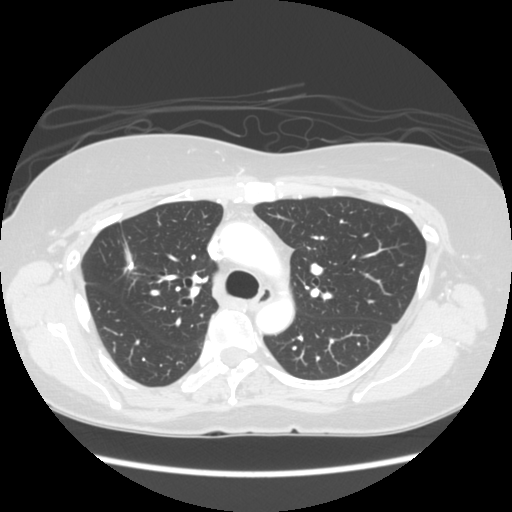
One axial slice (97 of 133, counting up from the lowest) of a chest CT acquired at 120 kVp with the STANDARD kernel; the image is 340 mm wide and the slice is 2.50 mm thick.
No nodule 3 mm or larger was outlined here by any reader.